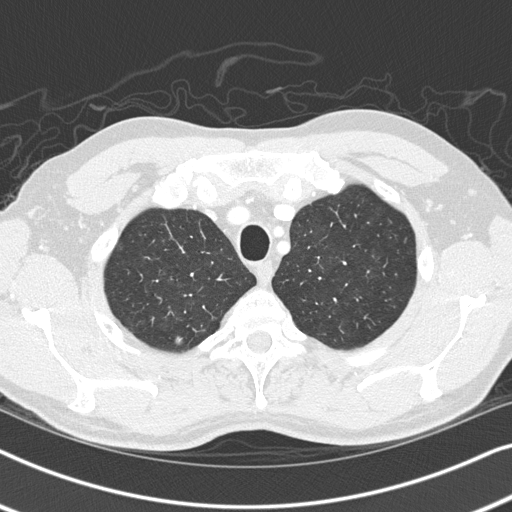
Axial slice 278 of 326 of a chest CT (slice 1 is the lowest), reconstructed with the B45f kernel at 120 kVp; 1.00 mm slice thickness and 330 mm image width.
Pulmonary nodule, outlined by all four readers. Box on this slice left=174, top=335, right=184, bottom=345, the union of the readers' outlines on this slice; median longest diameter on this slice 6.5 mm (readers' outlines 5.8–7.3 mm). Median ratings and the readers' spread, for the whole nodule: texture 3/5 (part-solid) at the median of four readers, spread 1/5 (non-solid) to 3/5 (part-solid); median margin 2/5 (readers ranged 2/5 to 5/5 (circumscribed)); sphericity 4/5 at the median of four readers, spread 4/5 to 5/5 (round); calcification absent, all four readers agreeing; internal structure soft tissue from all four readers; subtlety 2.5/5 at the median of four readers, spread 1–3; median malignancy likelihood 3/5 (readers ranged 2–3). Scale key (1–5): texture non-solid→solid, margin indistinct→circumscribed, sphericity linear→round, subtlety extremely subtle→obvious, malignancy likelihood highly unlikely→highly suspicious of cancer. Box edges are in pixels from the top-left corner of the image.